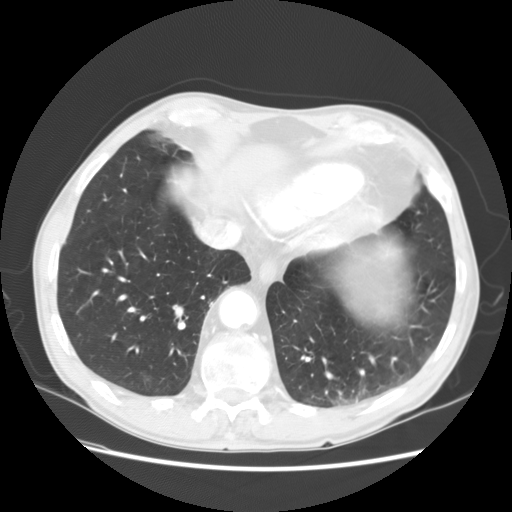
One axial slice (49 of 147, counting up from the lowest) of a chest CT acquired at 120 kVp with the STANDARD kernel; the image is 360 mm wide and the slice is 2.50 mm thick.
Pulmonary nodule, outlined by one of the four readers. Box on this slice left=144, top=377, right=149, bottom=380, that reader's outline on this slice; longest diameter on this slice 3.8 mm. That reader's ratings, for the whole nodule: texture 1/5 (non-solid); margin 2/5; sphericity 5/5 (round); calcification absent; internal structure soft tissue; subtlety 1/5; malignancy likelihood 2/5. Scale key (1–5): texture non-solid→solid, margin indistinct→circumscribed, sphericity linear→round, subtlety extremely subtle→obvious, malignancy likelihood highly unlikely→highly suspicious of cancer. Box edges are in pixels from the top-left corner of the image.